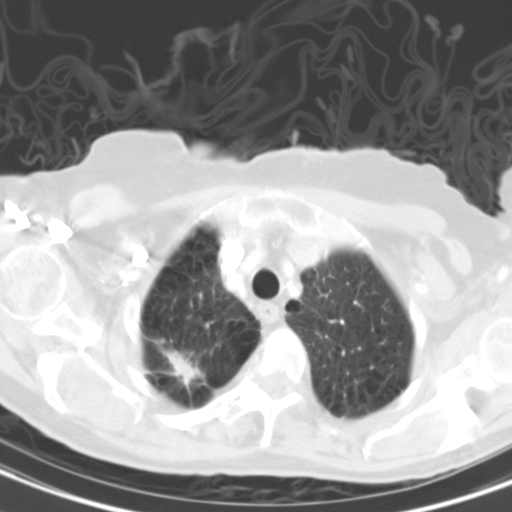
One axial slice (102 of 117, counting up from the lowest) of a chest CT acquired at 130 kVp with the B31s kernel; the image is 290 mm wide and the slice is 3.00 mm thick.
Pulmonary nodule at left=163, top=349, right=206, bottom=389 (box = the union of the readers' outlines on this slice), outlined by all four readers; longest diameter on this slice 26.8 mm on average over the four outlines (25.2–30.0 mm). Ratings, by the readers' most common answer with dissent counted, for the whole nodule: texture 5/5 (solid) from all four readers; margin 4/5 by two of four readers; the rest gave 1/5 (indistinct) (one), 3/5 (one); sphericity 4/5 by two of four readers; the rest gave 3/5 (ovoid) (one), 5/5 (round) (one); calcification absent, all four readers agreeing; internal structure soft tissue, all four readers agreeing; subtlety 5/5, all four readers agreeing; malignancy likelihood 5/5, all four readers agreeing. Scale key (1–5): texture non-solid→solid, margin indistinct→circumscribed, sphericity linear→round, subtlety extremely subtle→obvious, malignancy likelihood highly unlikely→highly suspicious of cancer. Box edges are in pixels from the top-left corner of the image.